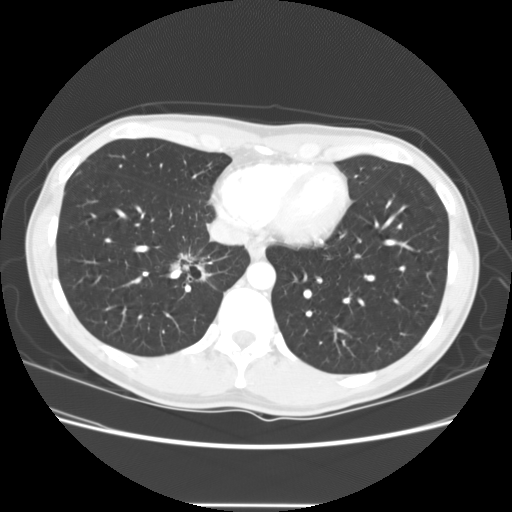
Axial chest CT slice 45 of 141 (counted from the lowest slice); 2.50 mm thick, image width 360 mm. Pulmonary nodule outlined four times (the source holds one more outline, not used); box left=167, top=252, right=211, bottom=283 (the union of the readers' outlines on this slice); median longest diameter on this slice 28.6 mm (readers' outlines 28.3–30.7 mm). Median ratings and the readers' spread, for the whole nodule: texture 5/5 (solid), all four readers agreeing; median margin 3/5 (readers ranged 1/5 (indistinct) to 3/5); sphericity 3.5/5 at the median of four readers, spread 3/5 (ovoid) to 4/5; calcification absent from all four readers; internal structure split among the readers: air (two), soft tissue (two); subtlety 5/5 from all four readers; malignancy likelihood 5/5 from all four readers. Scale key (1–5): texture non-solid→solid, margin indistinct→circumscribed, sphericity linear→round, subtlety extremely subtle→obvious, malignancy likelihood highly unlikely→highly suspicious of cancer. Box edges are in pixels from the top-left corner of the image.
Tube voltage 120 kVp; convolution kernel STANDARD.